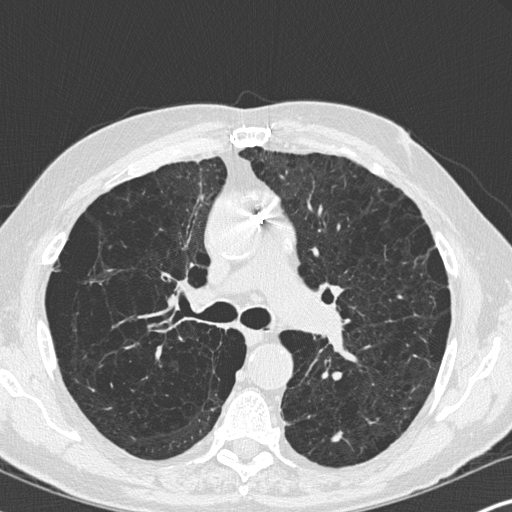
Slice 202/347 of a chest CT, counting up from the lowest; image width 320 mm, slice thickness 1.00 mm. Pulmonary nodule outlined by all four readers; box left=329, top=430, right=345, bottom=442 (the union of the readers' outlines on this slice); longest diameter on this slice 9.5 mm on average over the four outlines (8.5–10.4 mm). The readers' prevailing ratings and who disagreed, for the whole nodule: most readers (three of four) put texture at 5/5 (solid), others 4/5 (one); margin split among the readers: 2/5 (one), 3/5 (one), 4/5 (one), 5/5 (circumscribed) (one); sphericity 3/5 (ovoid) by two of four readers; the rest gave 2/5 (one), 4/5 (one); calcification absent from all four readers; internal structure soft tissue from all four readers; most readers (three of four) put subtlety at 4/5, others 5/5 (one); malignancy likelihood split among the readers: 3/5 (two), 4/5 (two). Scale key (1–5): texture non-solid→solid, margin indistinct→circumscribed, sphericity linear→round, subtlety extremely subtle→obvious, malignancy likelihood highly unlikely→highly suspicious of cancer. Box edges are in pixels from the top-left corner of the image.
Tube voltage 120 kVp; convolution kernel B45f.